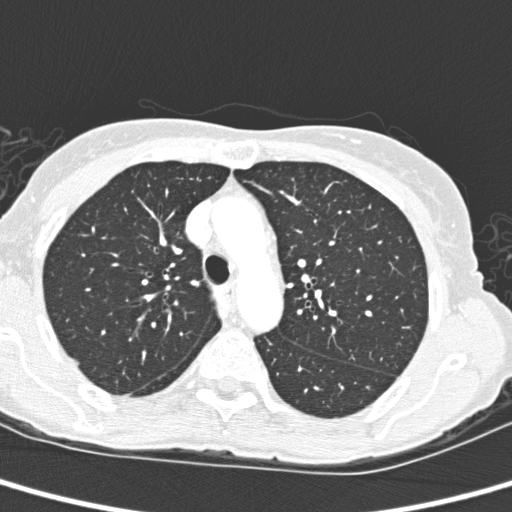
One axial slice (199 of 280, counting up from the lowest) of a chest CT acquired at 120 kVp with the D kernel; the image is 289 mm wide and the slice is 1.00 mm thick.
Pulmonary nodule at left=166, top=286, right=170, bottom=290 (box = the union of the readers' outlines on this slice), outlined by all four readers, two of them on this slice; the two outlines give a longest diameter on this slice between 2.8 and 3.2 mm. Ratings across the readers, for the whole nodule: texture from 4/5 to 5/5 (solid) across the four readers; margin from 4/5 to 5/5 (circumscribed) across the four readers; sphericity from 3/5 (ovoid) to 5/5 (round) across the four readers; calcification absent from all four readers; internal structure soft tissue from all four readers; subtlety 4–5/5 (the readers disagree); malignancy likelihood from 2/5 to 5/5 across the four readers. Scale key (1–5): texture non-solid→solid, margin indistinct→circumscribed, sphericity linear→round, subtlety extremely subtle→obvious, malignancy likelihood highly unlikely→highly suspicious of cancer. Box edges are in pixels from the top-left corner of the image.